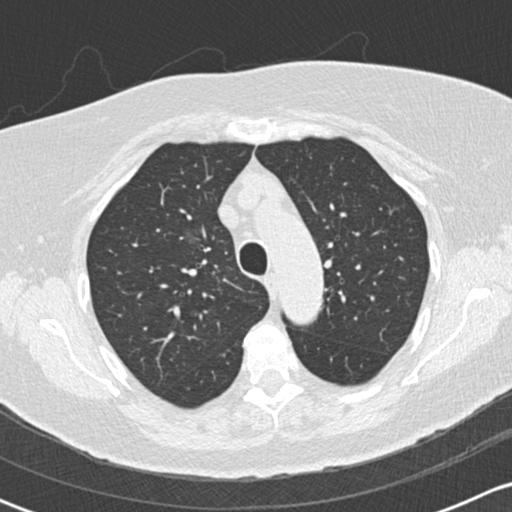
Slice 127/172 of a chest CT, counting up from the lowest; image width 310 mm, slice thickness 2.00 mm. Pulmonary nodule at left=185, top=231, right=199, bottom=242 (box = that reader's outline on this slice), outlined by one of the four readers; longest diameter on this slice 9.8 mm. Ratings by that reader, for the whole nodule: texture 1/5 (non-solid); margin 1/5 (indistinct); sphericity 2/5; calcification absent; internal structure soft tissue; subtlety 1/5; malignancy likelihood 4/5. Scale key (1–5): texture non-solid→solid, margin indistinct→circumscribed, sphericity linear→round, subtlety extremely subtle→obvious, malignancy likelihood highly unlikely→highly suspicious of cancer. Box edges are in pixels from the top-left corner of the image.
Tube voltage 120 kVp; convolution kernel B30f.